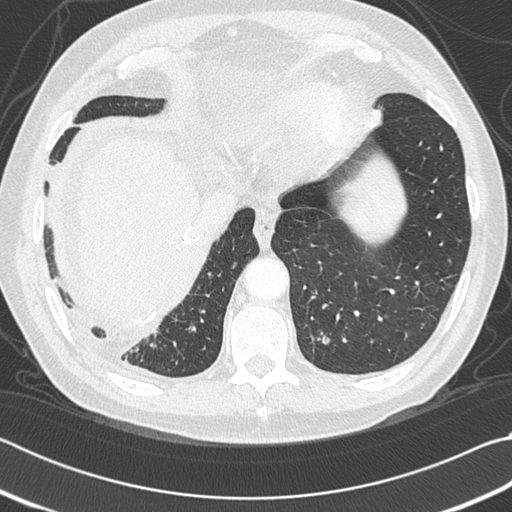
Chest CT, axial plane, 120 kVp, kernel B45f. Slice 95/312 from the bottom of the scan; thickness 1.00 mm; image width 340 mm.
Pulmonary nodule outlined by three of the four readers; box left=322, top=335, right=330, bottom=345 (the union of the readers' outlines on this slice); longest diameter on this slice 5.4–6.8 mm across the three outlines. The readers' ratings, as ranges where they differ, for the whole nodule: texture 5/5 (solid), all three readers agreeing; margin from 4/5 to 5/5 (circumscribed) across the three readers; sphericity from 3/5 (ovoid) to 5/5 (round) across the three readers; calcification absent from all three readers; internal structure soft tissue, all three readers agreeing; subtlety rated between 2 and 4 out of 5 by the three readers; malignancy likelihood from 2/5 to 3/5 across the three readers. Scale key (1–5): texture non-solid→solid, margin indistinct→circumscribed, sphericity linear→round, subtlety extremely subtle→obvious, malignancy likelihood highly unlikely→highly suspicious of cancer. Box edges are in pixels from the top-left corner of the image.